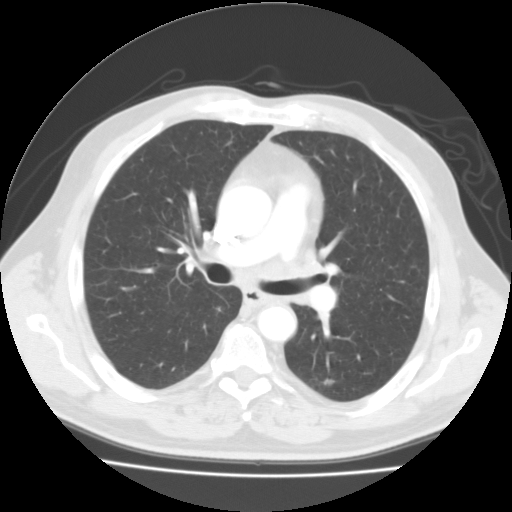
Axial chest CT slice 71 of 114 (counted from the lowest slice); tube voltage 135 kVp, convolution kernel FC01; slices 3.00 mm thick, image width 364 mm.
Two pulmonary nodules on this slice, listed from the image's left to its right. (1) Pulmonary nodule at left=215, top=306, right=225, bottom=316 (box = that reader's outline on this slice), outlined by one of the four readers; longest diameter on this slice 9.1 mm. That reader's ratings, for the whole nodule: texture 1/5 (non-solid); margin 1/5 (indistinct); sphericity 5/5 (round); calcification absent; internal structure soft tissue; subtlety 1/5; malignancy likelihood 3/5. (2) Pulmonary nodule at left=323, top=378, right=334, bottom=385 (box = the union of the readers' outlines on this slice), outlined by three of the four readers; the three outlines give a longest diameter on this slice between 7.4 and 8.1 mm. The readers' ratings, as ranges where they differ, for the whole nodule: texture from 3/5 (part-solid) to 5/5 (solid) across the three readers; margin from 3/5 to 5/5 (circumscribed) across the three readers; sphericity from 3/5 (ovoid) to 5/5 (round) across the three readers; calcification absent, all three readers agreeing; internal structure soft tissue from all three readers; subtlety from 2/5 to 4/5 across the three readers; malignancy likelihood 2–3/5 (the readers disagree). Scale key (1–5): texture non-solid→solid, margin indistinct→circumscribed, sphericity linear→round, subtlety extremely subtle→obvious, malignancy likelihood highly unlikely→highly suspicious of cancer. Box edges are in pixels from the top-left corner of the image.